Axial chest CT slice 373 of 483 (counted from the lowest slice); tube voltage 120 kVp, convolution kernel B30f; slices 0.75 mm thick, image width 316 mm.
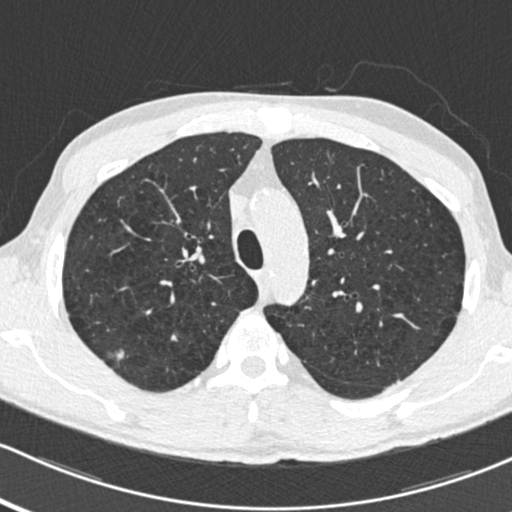
Pulmonary nodule outlined by three of the four readers; box left=106, top=349, right=125, bottom=361 (the union of the readers' outlines on this slice); median longest diameter on this slice 8.6 mm (readers' outlines 6.2–11.5 mm). Ratings, median across the readers with their spread, for the whole nodule: median texture 2/5 (readers ranged 2/5 to 3/5 (part-solid)); median margin 2/5 (readers ranged 1/5 (indistinct) to 2/5); sphericity 3/5 (ovoid) at the median of three readers, spread 3/5 (ovoid) to 4/5; calcification absent, all three readers agreeing; internal structure soft tissue from all three readers; subtlety 4/5 at the median of three readers, spread 2–4; malignancy likelihood 3/5 at the median of three readers, spread 3–5. Scale key (1–5): texture non-solid→solid, margin indistinct→circumscribed, sphericity linear→round, subtlety extremely subtle→obvious, malignancy likelihood highly unlikely→highly suspicious of cancer. Box edges are in pixels from the top-left corner of the image.